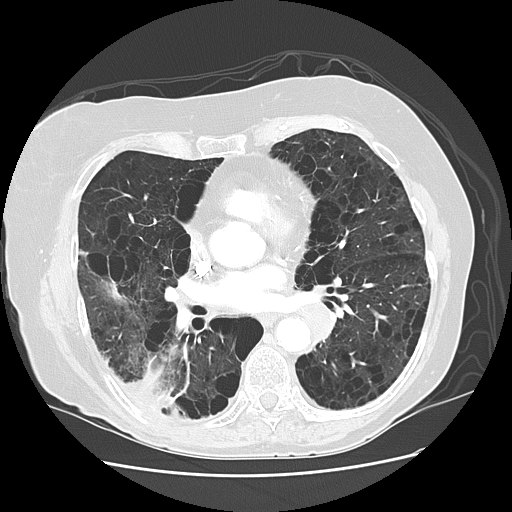
Chest CT, axial plane, 120 kVp, kernel LUNG. Slice 60/125 from the bottom of the scan; thickness 2.50 mm; image width 360 mm.
Pulmonary nodule outlined by one of the four readers; box left=298, top=304, right=333, bottom=342 (that reader's outline on this slice); longest diameter on this slice 27.6 mm. Ratings by that reader, for the whole nodule: texture 5/5 (solid); margin 5/5 (circumscribed); sphericity 5/5 (round); calcification absent; internal structure soft tissue; subtlety 3/5; malignancy likelihood 2/5. Scale key (1–5): texture non-solid→solid, margin indistinct→circumscribed, sphericity linear→round, subtlety extremely subtle→obvious, malignancy likelihood highly unlikely→highly suspicious of cancer. Box edges are in pixels from the top-left corner of the image.